One axial slice (56 of 122, counting up from the lowest) of a chest CT acquired at 120 kVp with the B31f kernel; the image is 290 mm wide and the slice is 3.00 mm thick.
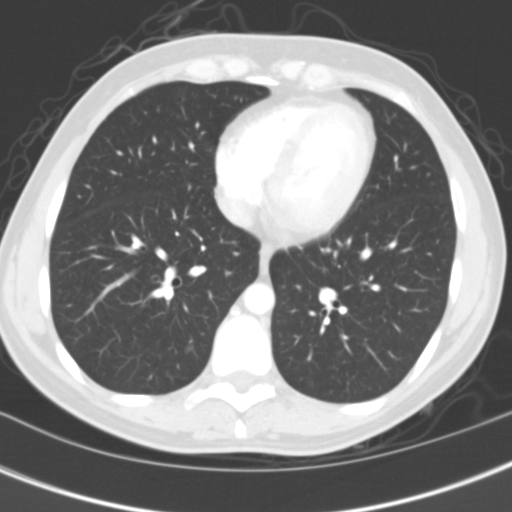
Pulmonary nodule at left=184, top=345, right=192, bottom=355 (box = the one reader's outline on this slice), outlined by two of the four readers, one of them on this slice; longest diameter on this slice 6.9 mm. The readers' prevailing ratings and who disagreed, for the whole nodule: texture split among the readers: 3/5 (part-solid) (one), 5/5 (solid) (one); margin split among the readers: 4/5 (one), 5/5 (circumscribed) (one); sphericity 3/5 (ovoid) from both readers; calcification absent from both readers; internal structure soft tissue, both readers agreeing; subtlety split among the readers: 2/5 (one), 5/5 (one); malignancy likelihood split among the readers: 2/5 (one), 4/5 (one). Scale key (1–5): texture non-solid→solid, margin indistinct→circumscribed, sphericity linear→round, subtlety extremely subtle→obvious, malignancy likelihood highly unlikely→highly suspicious of cancer. Box edges are in pixels from the top-left corner of the image.